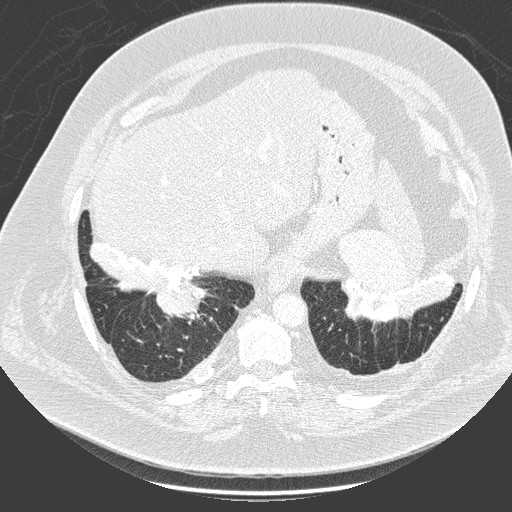
Axial chest CT slice 39 of 280 (counted from the lowest slice); tube voltage 140 kVp, convolution kernel D; slices 1.00 mm thick, image width 410 mm.
Pulmonary nodule outlined by one of the four readers; box left=157, top=282, right=206, bottom=324 (that reader's outline on this slice); longest diameter on this slice 40.4 mm. Ratings by that reader, for the whole nodule: texture 5/5 (solid); margin 4/5; sphericity 5/5 (round); calcification non-central calcification; internal structure soft tissue; subtlety 5/5; malignancy likelihood 5/5. Scale key (1–5): texture non-solid→solid, margin indistinct→circumscribed, sphericity linear→round, subtlety extremely subtle→obvious, malignancy likelihood highly unlikely→highly suspicious of cancer. Box edges are in pixels from the top-left corner of the image.